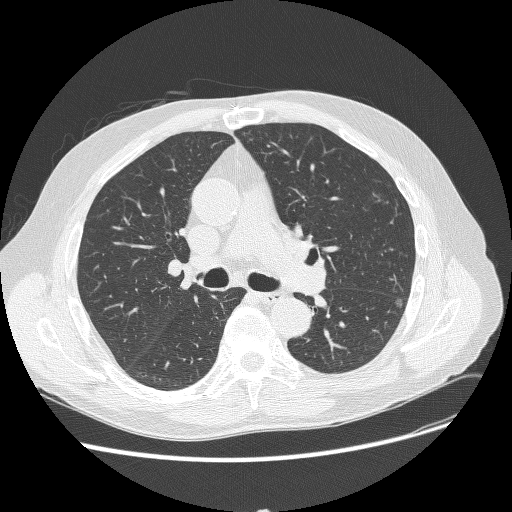
Slice 168/268 of a chest CT, counting up from the lowest; image width 380 mm, slice thickness 1.25 mm. Pulmonary nodule, outlined by all four readers. Box on this slice left=394, top=298, right=403, bottom=309, the union of the readers' outlines on this slice; the four outlines give a longest diameter on this slice between 7.3 and 8.7 mm. Ratings across the readers, for the whole nodule: texture from 1/5 (non-solid) to 3/5 (part-solid) across the four readers; margin from 1/5 (indistinct) to 5/5 (circumscribed) across the four readers; sphericity from 3/5 (ovoid) to 4/5 across the four readers; calcification absent from all four readers; internal structure soft tissue from all four readers; subtlety 3–4/5 (the readers disagree); malignancy likelihood 3–4/5 (the readers disagree). Scale key (1–5): texture non-solid→solid, margin indistinct→circumscribed, sphericity linear→round, subtlety extremely subtle→obvious, malignancy likelihood highly unlikely→highly suspicious of cancer. Box edges are in pixels from the top-left corner of the image.
Acquired at 120 kVp and reconstructed with the BONE kernel.